Axial chest CT slice 115 of 133 (counted from the lowest slice); tube voltage 120 kVp, convolution kernel STANDARD; slices 2.50 mm thick, image width 360 mm.
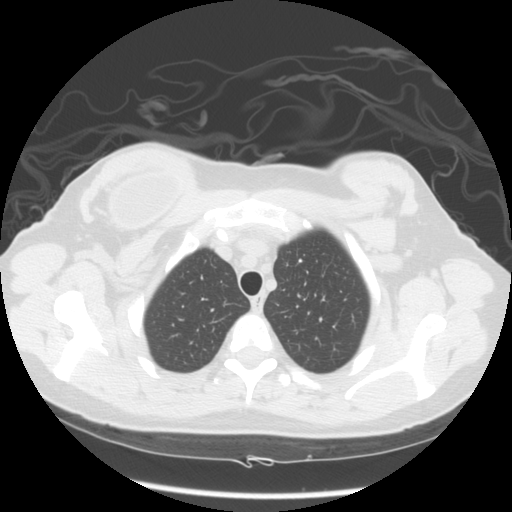
Pulmonary nodule outlined by three of the four readers; box left=298, top=259, right=302, bottom=263 (the union of the readers' outlines on this slice); longest diameter on this slice 2.9 mm on average over the three outlines (2.5–3.1 mm). Ratings, by the readers' most common answer with dissent counted, for the whole nodule: texture 5/5 (solid) from all three readers; margin 5/5 (circumscribed) by two of three readers; the rest gave 4/5 (one); most readers (two of three) put sphericity at 4/5, others 5/5 (round) (one); calcification solid calcification by two of three readers, absent (one); internal structure soft tissue from all three readers; subtlety 5/5, all three readers agreeing; malignancy likelihood 1/5 from all three readers. Scale key (1–5): texture non-solid→solid, margin indistinct→circumscribed, sphericity linear→round, subtlety extremely subtle→obvious, malignancy likelihood highly unlikely→highly suspicious of cancer. Box edges are in pixels from the top-left corner of the image.